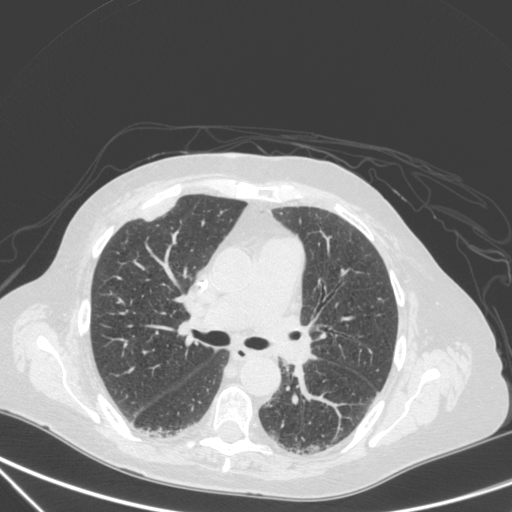
Axial chest CT slice 197 of 350 (counted from the lowest slice); tube voltage 120 kVp, convolution kernel C; slices 1.50 mm thick, image width 371 mm.
Pulmonary nodule, outlined by one of the four readers. Box on this slice left=144, top=205, right=174, bottom=221, that reader's outline on this slice; longest diameter on this slice 24.3 mm. Ratings by that reader, for the whole nodule: texture 5/5 (solid); margin 4/5; sphericity 2/5; calcification absent; internal structure soft tissue; subtlety 5/5; malignancy likelihood 4/5. Scale key (1–5): texture non-solid→solid, margin indistinct→circumscribed, sphericity linear→round, subtlety extremely subtle→obvious, malignancy likelihood highly unlikely→highly suspicious of cancer. Box edges are in pixels from the top-left corner of the image.